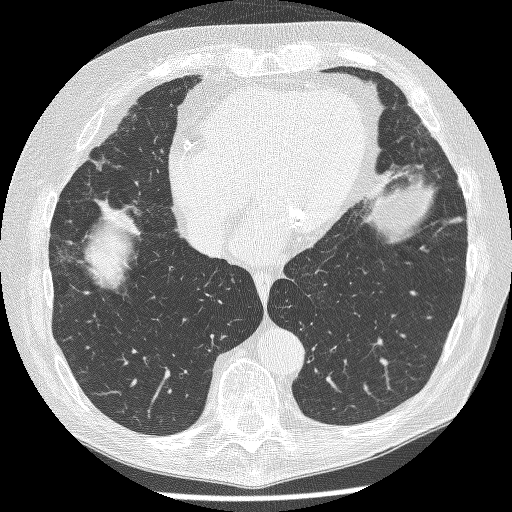
Chest CT, axial plane, 120 kVp, kernel BONE. Slice 106/250 from the bottom of the scan; thickness 1.25 mm; image width 335 mm.
Pulmonary nodule at left=231, top=277, right=235, bottom=283 (box = the union of the readers' outlines on this slice), outlined by two of the four readers; median longest diameter on this slice 4.3 mm (readers' outlines 3.8–4.7 mm). Median ratings and the readers' spread, for the whole nodule: texture 5/5 (solid), both readers agreeing; margin 4.5/5 at the median of two readers, spread 4/5 to 5/5 (circumscribed); sphericity 3.5/5 at the median of two readers, spread 3/5 (ovoid) to 4/5; calcification absent, both readers agreeing; internal structure soft tissue, both readers agreeing; median subtlety 3/5 (readers ranged 2–4); malignancy likelihood 3/5, both readers agreeing. Scale key (1–5): texture non-solid→solid, margin indistinct→circumscribed, sphericity linear→round, subtlety extremely subtle→obvious, malignancy likelihood highly unlikely→highly suspicious of cancer. Box edges are in pixels from the top-left corner of the image.